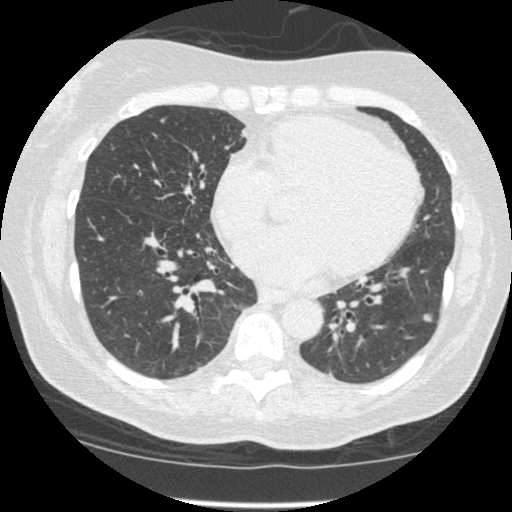
Axial chest CT slice 172 of 449 (counted from the lowest slice); 1.25 mm thick, image width 320 mm. Pulmonary nodule, outlined by all four readers. Box on this slice left=423, top=313, right=433, bottom=322, the union of the readers' outlines on this slice; longest diameter on this slice 6.7 mm on average over the four outlines (5.4–8.0 mm). The readers' prevailing ratings and who disagreed, for the whole nodule: texture 5/5 (solid) by two of four readers; the rest gave 1/5 (non-solid) (one), 4/5 (one); margin 4/5 by two of four readers; the rest gave 3/5 (one), 5/5 (circumscribed) (one); sphericity 5/5 (round) by two of four readers; the rest gave 3/5 (ovoid) (one), 4/5 (one); calcification absent, all four readers agreeing; internal structure soft tissue, all four readers agreeing; subtlety split among the readers: 3/5 (two), 4/5 (two); malignancy likelihood 3/5 from all four readers. Scale key (1–5): texture non-solid→solid, margin indistinct→circumscribed, sphericity linear→round, subtlety extremely subtle→obvious, malignancy likelihood highly unlikely→highly suspicious of cancer. Box edges are in pixels from the top-left corner of the image.
Tube voltage 120 kVp; convolution kernel STANDARD.